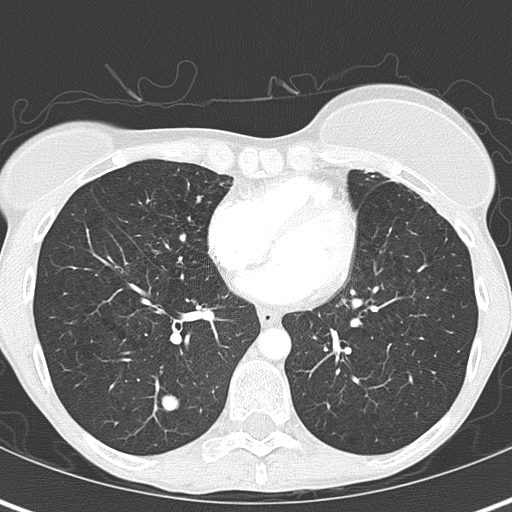
Axial slice 167 of 345 of a chest CT (slice 1 is the lowest), reconstructed with the B70f kernel at 120 kVp; 2.00 mm slice thickness and 277 mm image width.
Pulmonary nodule, outlined by all four readers. Box on this slice left=161, top=395, right=180, bottom=412, the union of the readers' outlines on this slice; median longest diameter on this slice 10.6 mm (readers' outlines 10.2–10.7 mm). Ratings, median across the readers with their spread, for the whole nodule: texture 5/5 (solid), all four readers agreeing; margin 5/5 (circumscribed), all four readers agreeing; sphericity 4/5 at the median of four readers, spread 3/5 (ovoid) to 5/5 (round); calcification split among the readers: laminated calcification (two), solid calcification (two); internal structure soft tissue, all four readers agreeing; subtlety 5/5 from all four readers; malignancy likelihood 1/5, all four readers agreeing. Scale key (1–5): texture non-solid→solid, margin indistinct→circumscribed, sphericity linear→round, subtlety extremely subtle→obvious, malignancy likelihood highly unlikely→highly suspicious of cancer. Box edges are in pixels from the top-left corner of the image.